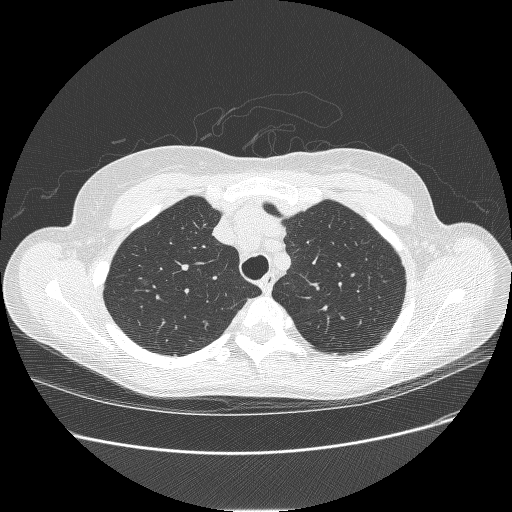
Slice 199/238 of a chest CT, counting up from the lowest; image width 360 mm, slice thickness 1.25 mm. Pulmonary nodule outlined by one of the four readers; box left=135, top=278, right=153, bottom=288 (that reader's outline on this slice); longest diameter on this slice 13.3 mm. That reader's ratings, for the whole nodule: texture 1/5 (non-solid); margin 1/5 (indistinct); sphericity 4/5; calcification absent; internal structure soft tissue; subtlety 3/5; malignancy likelihood 4/5. Scale key (1–5): texture non-solid→solid, margin indistinct→circumscribed, sphericity linear→round, subtlety extremely subtle→obvious, malignancy likelihood highly unlikely→highly suspicious of cancer. Box edges are in pixels from the top-left corner of the image.
Scan settings: 120 kVp, BONE reconstruction kernel.